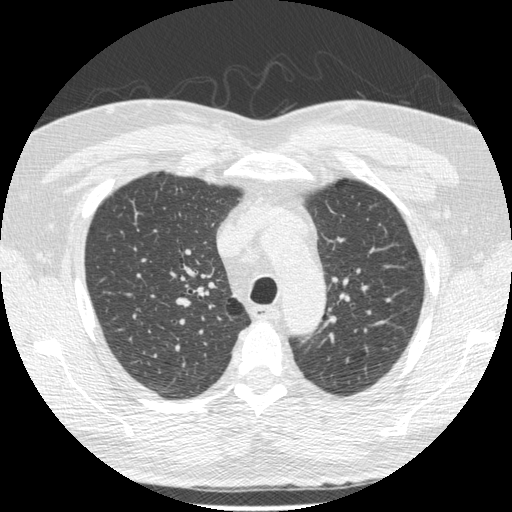
Axial chest CT slice 415 of 557 (counted from the lowest slice); 1.25 mm thick, image width 360 mm. No nodule 3 mm or larger was outlined here by any reader.
Scan settings: 120 kVp, STANDARD reconstruction kernel.